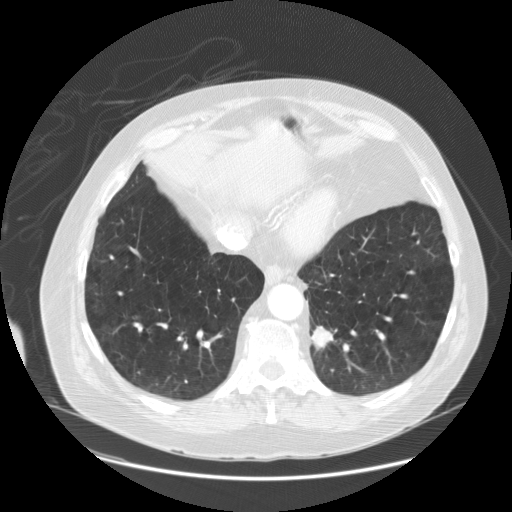
This is axial slice 50 of 149 (slice 1 is the lowest) of a chest CT; the image is 420 mm wide and the slice is 2.50 mm thick. Pulmonary nodule outlined by all four readers; box left=311, top=326, right=334, bottom=351 (the union of the readers' outlines on this slice); median longest diameter on this slice 20.7 mm (readers' outlines 19.7–21.3 mm). Ratings, median across the readers with their spread, for the whole nodule: texture 5/5 (solid) at the median of four readers, spread 4/5 to 5/5 (solid); margin 4/5 at the median of four readers, spread 3/5 to 5/5 (circumscribed); median sphericity 4/5 (readers ranged 3/5 (ovoid) to 5/5 (round)); calcification absent from all four readers; internal structure soft tissue from all four readers; subtlety 5/5 at the median of four readers, spread 4–5; median malignancy likelihood 3.5/5 (readers ranged 3–5). Scale key (1–5): texture non-solid→solid, margin indistinct→circumscribed, sphericity linear→round, subtlety extremely subtle→obvious, malignancy likelihood highly unlikely→highly suspicious of cancer. Box edges are in pixels from the top-left corner of the image.
Acquired at 120 kVp and reconstructed with the STANDARD kernel.